Axial slice 76 of 145 of a chest CT (slice 1 is the lowest), reconstructed with the LUNG kernel at 120 kVp; 2.50 mm slice thickness and 400 mm image width.
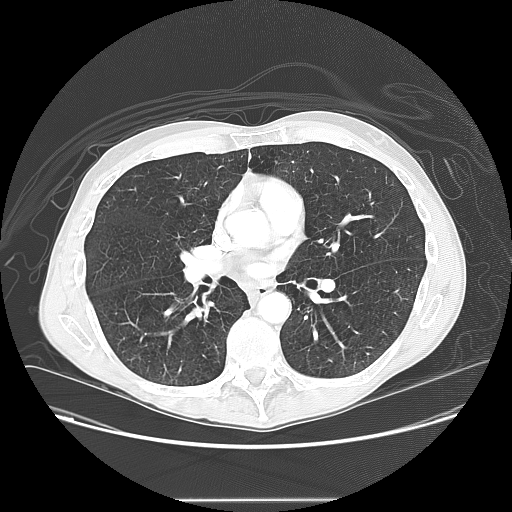
This slice carries no reader outline of a nodule 3 mm or larger.